Chest CT, axial plane, 120 kVp, kernel STANDARD. Slice 259/484 from the bottom of the scan; thickness 1.25 mm; image width 300 mm.
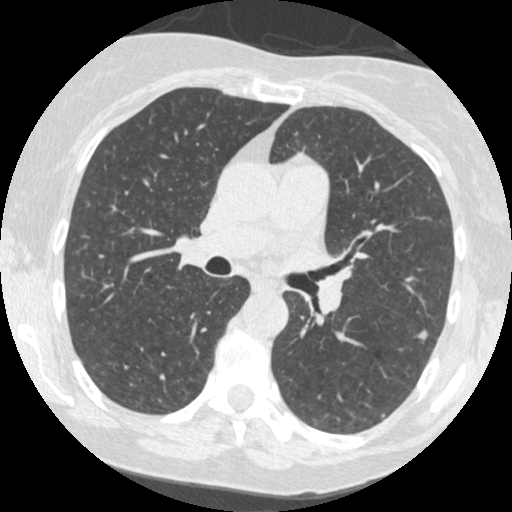
Two pulmonary nodules are outlined on this slice; from the image's left to its right: (1) Pulmonary nodule, outlined by one of the four readers. Box on this slice left=380, top=413, right=385, bottom=417, that reader's outline on this slice; longest diameter on this slice 3.4 mm. That reader's ratings, for the whole nodule: texture 4/5; margin 5/5 (circumscribed); sphericity 5/5 (round); calcification absent; internal structure soft tissue; subtlety 2/5; malignancy likelihood 2/5. (2) Pulmonary nodule at left=417, top=329, right=429, bottom=341 (box = the union of the readers' outlines on this slice), outlined by all four readers; longest diameter on this slice 6.3 mm on average over the four outlines (5.0–7.2 mm). The readers' prevailing ratings and who disagreed, for the whole nodule: texture 5/5 (solid), all four readers agreeing; margin split among the readers: 4/5 (two), 5/5 (circumscribed) (two); sphericity split among the readers: 3/5 (ovoid) (two), 4/5 (two); calcification absent from all four readers; internal structure soft tissue, all four readers agreeing; subtlety 5/5 by three of four readers; the rest gave 4/5 (one); most readers (three of four) put malignancy likelihood at 2/5, others 4/5 (one). Scale key (1–5): texture non-solid→solid, margin indistinct→circumscribed, sphericity linear→round, subtlety extremely subtle→obvious, malignancy likelihood highly unlikely→highly suspicious of cancer. Box edges are in pixels from the top-left corner of the image.